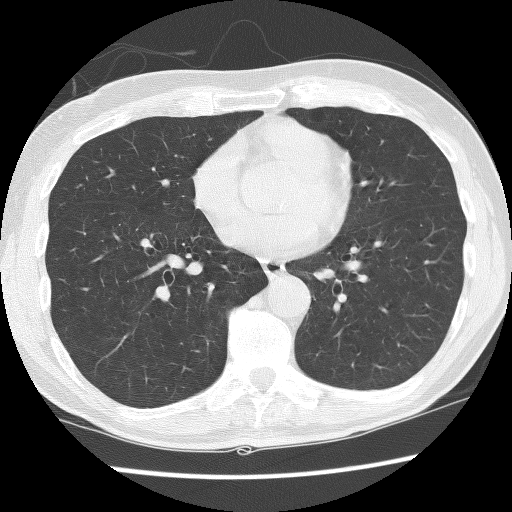
Axial chest CT slice 67 of 144 (counted from the lowest slice); 2.50 mm thick, image width 316 mm. None of the four readers outlined a nodule of 3 mm or more on this slice.
Scan settings: 140 kVp, BONE reconstruction kernel.